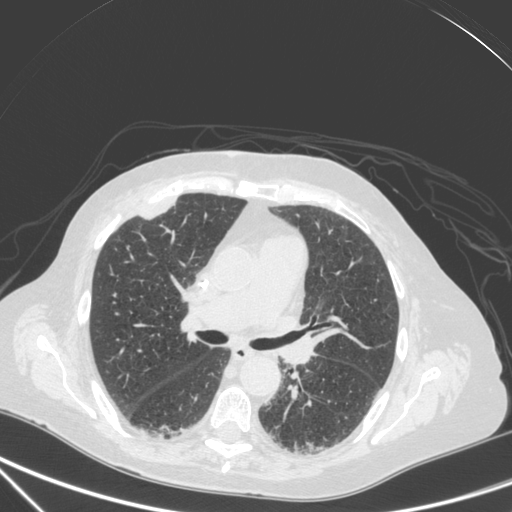
One axial slice (193 of 350, counting up from the lowest) of a chest CT acquired at 120 kVp with the C kernel; the image is 371 mm wide and the slice is 1.50 mm thick.
Pulmonary nodule outlined by one of the four readers; box left=140, top=200, right=176, bottom=219 (that reader's outline on this slice); longest diameter on this slice 28.5 mm. That reader's ratings, for the whole nodule: texture 5/5 (solid); margin 4/5; sphericity 2/5; calcification absent; internal structure soft tissue; subtlety 5/5; malignancy likelihood 4/5. Scale key (1–5): texture non-solid→solid, margin indistinct→circumscribed, sphericity linear→round, subtlety extremely subtle→obvious, malignancy likelihood highly unlikely→highly suspicious of cancer. Box edges are in pixels from the top-left corner of the image.